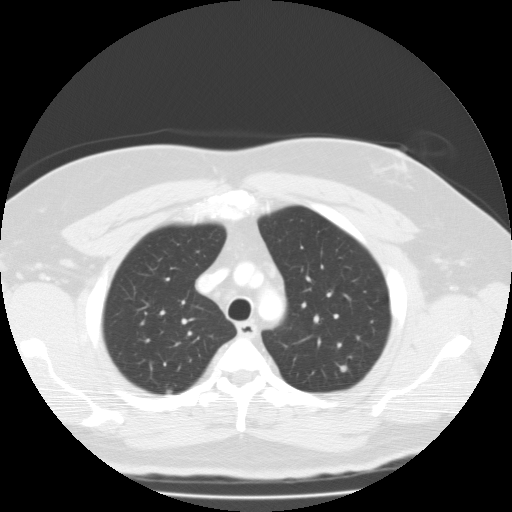
Axial slice 100 of 126 of a chest CT (slice 1 is the lowest), reconstructed with the FC01 kernel at 135 kVp; 3.00 mm slice thickness and 381 mm image width.
Two pulmonary nodules are outlined on this slice; from the image's left to its right: (1) Pulmonary nodule at left=166, top=390, right=172, bottom=394 (box = the union of the readers' outlines on this slice), outlined by two of the four readers; the two outlines give a longest diameter on this slice between 5.0 and 5.4 mm. Ratings across the readers, for the whole nodule: texture from 1/5 (non-solid) to 5/5 (solid) across the two readers; margin from 2/5 to 4/5 across the two readers; sphericity 4/5 from both readers; calcification absent from both readers; internal structure soft tissue from both readers; subtlety 1–3/5 (the readers disagree); malignancy likelihood from 1/5 to 3/5 across the two readers. (2) Pulmonary nodule outlined by three of the four readers; box left=339, top=364, right=349, bottom=373 (the union of the readers' outlines on this slice); longest diameter on this slice 6.9 mm on average over the three outlines (6.4–7.8 mm). Ratings, by the readers' most common answer with dissent counted, for the whole nodule: most readers (two of three) put texture at 4/5, others 5/5 (solid) (one); margin 3/5 by two of three readers; the rest gave 5/5 (circumscribed) (one); most readers (two of three) put sphericity at 5/5 (round), others 4/5 (one); calcification absent by two of three readers, solid calcification (one); internal structure soft tissue, all three readers agreeing; most readers (two of three) put subtlety at 2/5, others 3/5 (one); most readers (two of three) put malignancy likelihood at 3/5, others 1/5 (one). Scale key (1–5): texture non-solid→solid, margin indistinct→circumscribed, sphericity linear→round, subtlety extremely subtle→obvious, malignancy likelihood highly unlikely→highly suspicious of cancer. Box edges are in pixels from the top-left corner of the image.